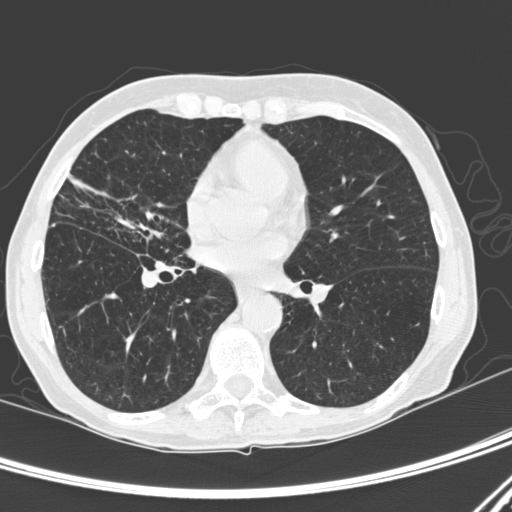
Slice 141/300 of a chest CT, counting up from the lowest; image width 311 mm, slice thickness 1.00 mm. Pulmonary nodule at left=50, top=223, right=55, bottom=227 (box = the union of the readers' outlines on this slice), outlined by two of the four readers; median longest diameter on this slice 3.5 mm (readers' outlines 3.4–3.5 mm). Median ratings and the readers' spread, for the whole nodule: texture 5/5 (solid) from both readers; margin 5/5 (circumscribed) from both readers; sphericity 4/5 from both readers; calcification split among the readers: absent (one), solid calcification (one); internal structure soft tissue, both readers agreeing; subtlety 4.5/5 at the median of two readers, spread 4–5; malignancy likelihood 1.5/5 at the median of two readers, spread 1–2. Scale key (1–5): texture non-solid→solid, margin indistinct→circumscribed, sphericity linear→round, subtlety extremely subtle→obvious, malignancy likelihood highly unlikely→highly suspicious of cancer. Box edges are in pixels from the top-left corner of the image.
Scan settings: 120 kVp, D reconstruction kernel.